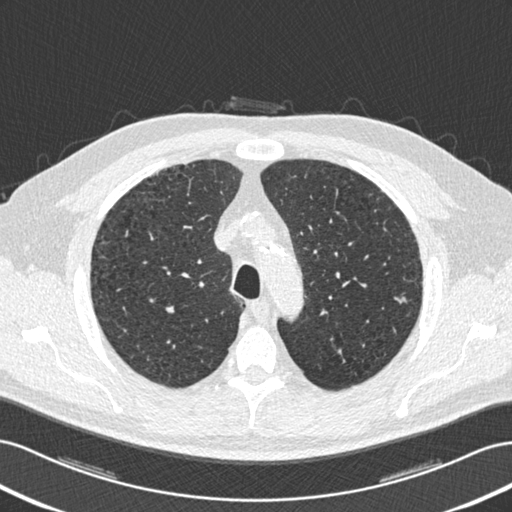
One axial slice (403 of 506, counting up from the lowest) of a chest CT acquired at 120 kVp with the B30f kernel; the image is 358 mm wide and the slice is 0.75 mm thick.
Pulmonary nodule outlined by two of the four readers; box left=394, top=297, right=407, bottom=304 (the union of the readers' outlines on this slice); longest diameter on this slice 7.5 mm on average over the two outlines (5.0–10.0 mm). The readers' prevailing ratings and who disagreed, for the whole nodule: texture 5/5 (solid) from both readers; margin split among the readers: 3/5 (one), 5/5 (circumscribed) (one); sphericity split among the readers: 4/5 (one), 5/5 (round) (one); calcification absent from both readers; internal structure soft tissue, both readers agreeing; subtlety split among the readers: 2/5 (one), 3/5 (one); malignancy likelihood split among the readers: 2/5 (one), 3/5 (one). Scale key (1–5): texture non-solid→solid, margin indistinct→circumscribed, sphericity linear→round, subtlety extremely subtle→obvious, malignancy likelihood highly unlikely→highly suspicious of cancer. Box edges are in pixels from the top-left corner of the image.